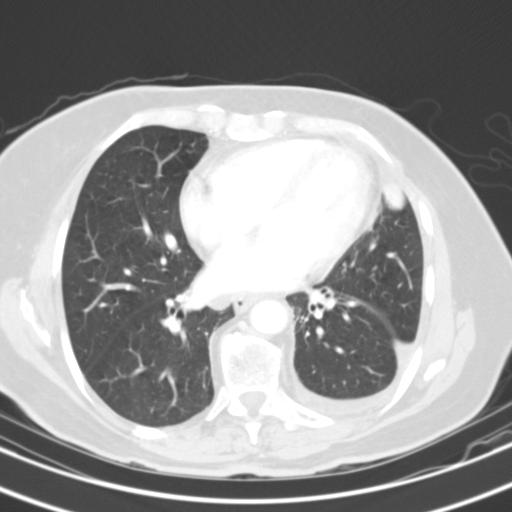
One axial slice (61 of 121, counting up from the lowest) of a chest CT acquired at 130 kVp with the B31s kernel; the image is 314 mm wide and the slice is 3.00 mm thick.
Pulmonary nodule outlined by two of the four readers; box left=383, top=184, right=406, bottom=210 (the union of the readers' outlines on this slice); longest diameter on this slice 17.3 mm on average over the two outlines (17.1–17.6 mm). Ratings, by the readers' most common answer with dissent counted, for the whole nodule: texture 5/5 (solid) from both readers; margin split among the readers: 3/5 (one), 4/5 (one); sphericity split among the readers: 4/5 (one), 5/5 (round) (one); calcification absent, both readers agreeing; internal structure soft tissue, both readers agreeing; subtlety split among the readers: 3/5 (one), 5/5 (one); malignancy likelihood split among the readers: 3/5 (one), 4/5 (one). Scale key (1–5): texture non-solid→solid, margin indistinct→circumscribed, sphericity linear→round, subtlety extremely subtle→obvious, malignancy likelihood highly unlikely→highly suspicious of cancer. Box edges are in pixels from the top-left corner of the image.